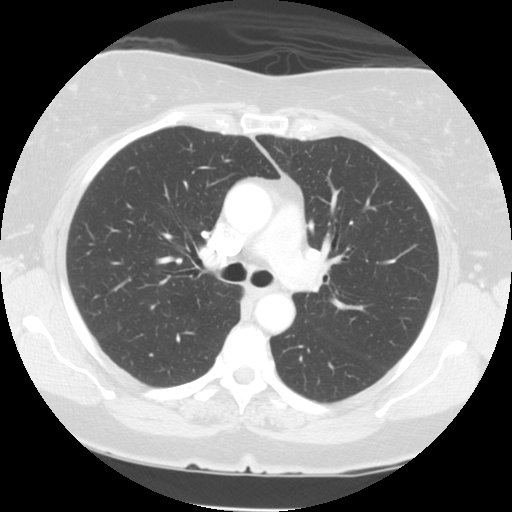
One axial slice (87 of 133, counting up from the lowest) of a chest CT acquired at 120 kVp with the STANDARD kernel; the image is 340 mm wide and the slice is 2.50 mm thick.
This slice carries no reader outline of a nodule 3 mm or larger.